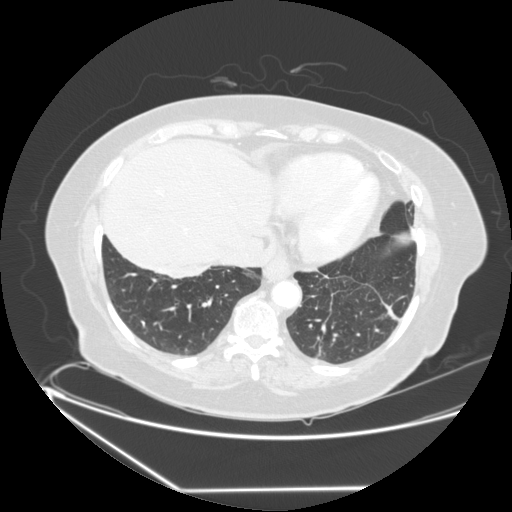
Axial slice 78 of 241 of a chest CT (slice 1 is the lowest), reconstructed with the STANDARD kernel at 120 kVp; 1.25 mm slice thickness and 421 mm image width.
Pulmonary nodule outlined by all four readers; box left=140, top=319, right=146, bottom=327 (the union of the readers' outlines on this slice); median longest diameter on this slice 5.3 mm (readers' outlines 4.4–7.4 mm). Median ratings and the readers' spread, for the whole nodule: texture 5/5 (solid) from all four readers; margin 5/5 (circumscribed), all four readers agreeing; median sphericity 3.5/5 (readers ranged 2/5 to 5/5 (round)); calcification: solid calcification (three), absent (one); internal structure soft tissue from all four readers; median subtlety 2.5/5 (readers ranged 2–5); malignancy likelihood 1/5 at the median of four readers, spread 1–2. Scale key (1–5): texture non-solid→solid, margin indistinct→circumscribed, sphericity linear→round, subtlety extremely subtle→obvious, malignancy likelihood highly unlikely→highly suspicious of cancer. Box edges are in pixels from the top-left corner of the image.